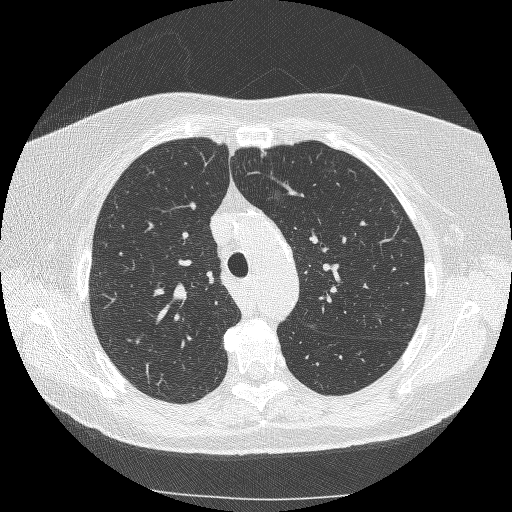
Axial slice 197 of 253 of a chest CT (slice 1 is the lowest), reconstructed with the BONE kernel at 120 kVp; 1.25 mm slice thickness and 320 mm image width.
Two pulmonary nodules are outlined on this slice; from the image's left to its right: (1) Pulmonary nodule outlined by one of the four readers; box left=262, top=150, right=267, bottom=157 (that reader's outline on this slice); longest diameter on this slice 4.6 mm. Ratings by that reader, for the whole nodule: texture 5/5 (solid); margin 4/5; sphericity 2/5; calcification absent; internal structure soft tissue; subtlety 3/5; malignancy likelihood 3/5. (2) Pulmonary nodule at left=270, top=189, right=284, bottom=204 (box = the union of the readers' outlines on this slice), outlined by two of the four readers; the two outlines give a longest diameter on this slice between 7.1 and 10.4 mm. Ratings across the readers, for the whole nodule: texture 1/5 (non-solid) from both readers; margin from 1/5 (indistinct) to 2/5 across the two readers; sphericity from 3/5 (ovoid) to 4/5 across the two readers; calcification absent, both readers agreeing; internal structure soft tissue from both readers; subtlety rated between 1 and 3 out of 5 by the two readers; malignancy likelihood from 3/5 to 4/5 across the two readers. Scale key (1–5): texture non-solid→solid, margin indistinct→circumscribed, sphericity linear→round, subtlety extremely subtle→obvious, malignancy likelihood highly unlikely→highly suspicious of cancer. Box edges are in pixels from the top-left corner of the image.